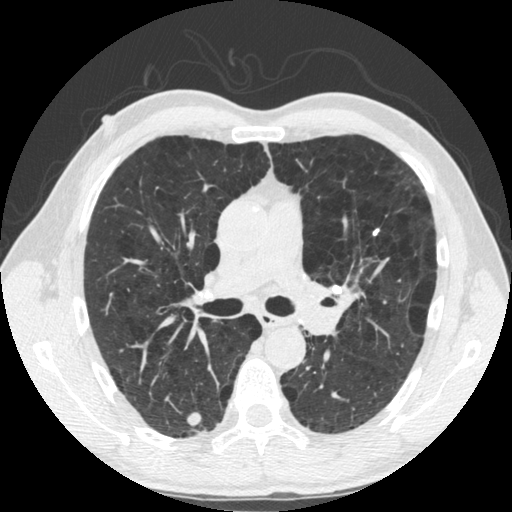
This is axial slice 318 of 535 (slice 1 is the lowest) of a chest CT; the image is 340 mm wide and the slice is 1.25 mm thick. Two pulmonary nodules are outlined on this slice; from the image's left to its right: (1) Pulmonary nodule at left=186, top=412, right=202, bottom=426 (box = the union of the readers' outlines on this slice), outlined by all four readers; median longest diameter on this slice 10.4 mm (readers' outlines 9.8–10.9 mm). Ratings, median across the readers with their spread, for the whole nodule: texture 5/5 (solid), all four readers agreeing; margin 5/5 (circumscribed), all four readers agreeing; sphericity 4.5/5 at the median of four readers, spread 3/5 (ovoid) to 5/5 (round); calcification: absent (three), laminated calcification (one); internal structure soft tissue from all four readers; subtlety 5/5, all four readers agreeing; median malignancy likelihood 2.5/5 (readers ranged 1–5). (2) Pulmonary nodule outlined by all four readers; box left=372, top=228, right=380, bottom=236 (the union of the readers' outlines on this slice); longest diameter on this slice 5.7–6.6 mm across the four outlines. Ratings across the readers, for the whole nodule: texture 5/5 (solid) from all four readers; margin 5/5 (circumscribed), all four readers agreeing; sphericity from 2/5 to 3/5 (ovoid) across the four readers; calcification solid calcification from all four readers; internal structure soft tissue, all four readers agreeing; subtlety from 4/5 to 5/5 across the four readers; malignancy likelihood 1/5, all four readers agreeing. Scale key (1–5): texture non-solid→solid, margin indistinct→circumscribed, sphericity linear→round, subtlety extremely subtle→obvious, malignancy likelihood highly unlikely→highly suspicious of cancer. Box edges are in pixels from the top-left corner of the image.
Tube voltage 120 kVp; convolution kernel STANDARD.